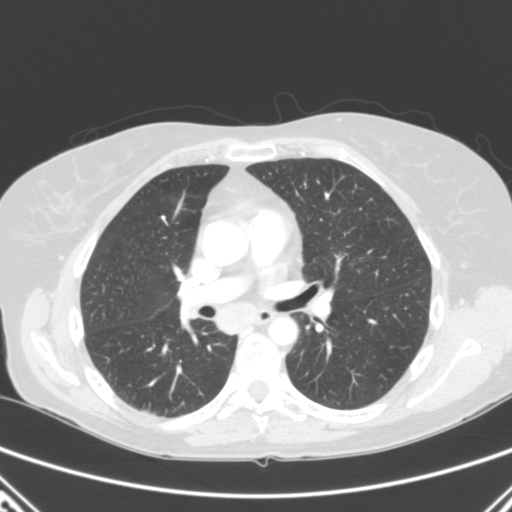
Chest CT, axial plane, 120 kVp, kernel B. Slice 157/280 from the bottom of the scan; thickness 2.00 mm; image width 346 mm.
Pulmonary nodule, outlined by one of the four readers. Box on this slice left=161, top=216, right=166, bottom=220, that reader's outline on this slice; longest diameter on this slice 3.6 mm. That reader's ratings, for the whole nodule: texture 5/5 (solid); margin 5/5 (circumscribed); sphericity 5/5 (round); calcification solid calcification; internal structure soft tissue; subtlety 3/5; malignancy likelihood 1/5. Scale key (1–5): texture non-solid→solid, margin indistinct→circumscribed, sphericity linear→round, subtlety extremely subtle→obvious, malignancy likelihood highly unlikely→highly suspicious of cancer. Box edges are in pixels from the top-left corner of the image.